Chest CT, axial plane, 120 kVp, kernel STANDARD. Slice 135/509 from the bottom of the scan; thickness 1.25 mm; image width 360 mm.
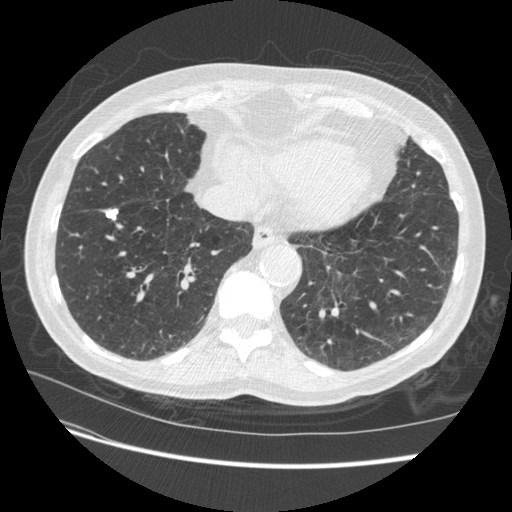
Pulmonary nodule, outlined by three of the four readers. Box on this slice left=105, top=207, right=119, bottom=221, the union of the readers' outlines on this slice; longest diameter on this slice 10.2 mm on average over the three outlines (9.5–10.5 mm). Ratings, by the readers' most common answer with dissent counted, for the whole nodule: texture 5/5 (solid), all three readers agreeing; margin 5/5 (circumscribed) by two of three readers; the rest gave 4/5 (one); most readers (two of three) put sphericity at 3/5 (ovoid), others 4/5 (one); calcification solid calcification from all three readers; internal structure soft tissue, all three readers agreeing; most readers (two of three) put subtlety at 5/5, others 4/5 (one); malignancy likelihood 1/5 from all three readers. Scale key (1–5): texture non-solid→solid, margin indistinct→circumscribed, sphericity linear→round, subtlety extremely subtle→obvious, malignancy likelihood highly unlikely→highly suspicious of cancer. Box edges are in pixels from the top-left corner of the image.